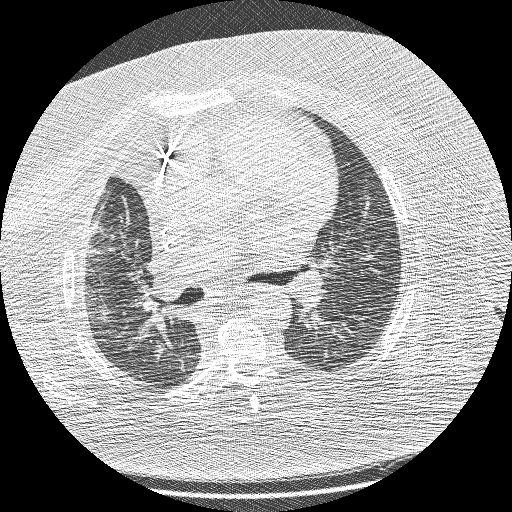
Axial chest CT slice 121 of 208 (counted from the lowest slice); 1.25 mm thick, image width 370 mm. Pulmonary nodule at left=92, top=225, right=100, bottom=233 (box = the one reader's outline on this slice), outlined by all four readers, one of them on this slice; longest diameter on this slice 7.2 mm. Ratings, by the readers' most common answer with dissent counted, for the whole nodule: texture 5/5 (solid) from all four readers; margin 3/5 by three of four readers; the rest gave 1/5 (indistinct) (one); sphericity 3/5 (ovoid) by three of four readers; the rest gave 4/5 (one); calcification absent from all four readers; internal structure soft tissue from all four readers; subtlety 5/5, all four readers agreeing; malignancy likelihood 5/5, all four readers agreeing. Scale key (1–5): texture non-solid→solid, margin indistinct→circumscribed, sphericity linear→round, subtlety extremely subtle→obvious, malignancy likelihood highly unlikely→highly suspicious of cancer. Box edges are in pixels from the top-left corner of the image.
Acquired at 120 kVp and reconstructed with the BONE kernel.